Axial chest CT slice 86 of 133 (counted from the lowest slice); tube voltage 120 kVp, convolution kernel STANDARD; slices 2.50 mm thick, image width 360 mm.
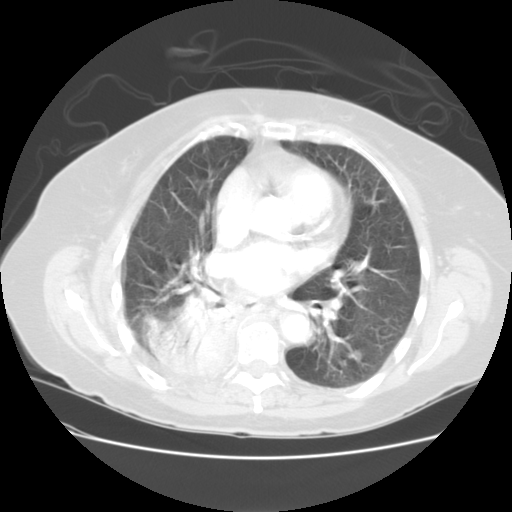
Pulmonary nodule at left=347, top=351, right=361, bottom=361 (box = the one reader's outline on this slice), outlined by all four readers, one of them on this slice; longest diameter on this slice 10.5 mm. Ratings across the readers, for the whole nodule: texture from 4/5 to 5/5 (solid) across the four readers; margin from 3/5 to 5/5 (circumscribed) across the four readers; sphericity from 2/5 to 5/5 (round) across the four readers; calcification absent from all four readers; internal structure soft tissue, all four readers agreeing; subtlety from 4/5 to 5/5 across the four readers; malignancy likelihood 3/5, all four readers agreeing. Scale key (1–5): texture non-solid→solid, margin indistinct→circumscribed, sphericity linear→round, subtlety extremely subtle→obvious, malignancy likelihood highly unlikely→highly suspicious of cancer. Box edges are in pixels from the top-left corner of the image.